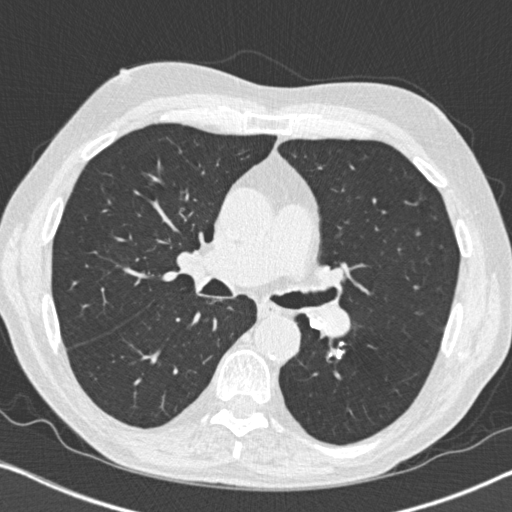
Chest CT, axial plane, 120 kVp, kernel B31f. Slice 464/764 from the bottom of the scan; thickness 1.00 mm; image width 331 mm.
Pulmonary nodule, outlined by one of the four readers. Box on this slice left=336, top=350, right=344, bottom=359, that reader's outline on this slice; longest diameter on this slice 6.4 mm. Ratings by that reader, for the whole nodule: texture 5/5 (solid); margin 5/5 (circumscribed); sphericity 3/5 (ovoid); calcification solid calcification; internal structure soft tissue; subtlety 5/5; malignancy likelihood 1/5. Scale key (1–5): texture non-solid→solid, margin indistinct→circumscribed, sphericity linear→round, subtlety extremely subtle→obvious, malignancy likelihood highly unlikely→highly suspicious of cancer. Box edges are in pixels from the top-left corner of the image.